One axial slice (150 of 330, counting up from the lowest) of a chest CT acquired at 120 kVp with the B45f kernel; the image is 390 mm wide and the slice is 1.00 mm thick.
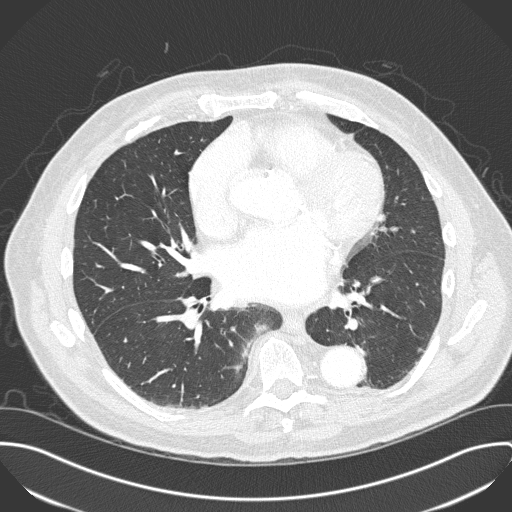
Pulmonary nodule, outlined by three of the four readers, two of them on this slice. Box on this slice left=417, top=348, right=423, bottom=353, the union of the readers' outlines on this slice; median longest diameter on this slice 4.8 mm (readers' outlines 4.1–5.5 mm). Ratings, median across the readers with their spread, for the whole nodule: texture 5/5 (solid) at the median of three readers, spread 4/5 to 5/5 (solid); median margin 4/5 (readers ranged 2/5 to 4/5); sphericity 3/5 (ovoid) at the median of three readers, spread 2/5 to 4/5; calcification absent, all three readers agreeing; internal structure soft tissue, all three readers agreeing; median subtlety 3/5 (readers ranged 3–4); malignancy likelihood 3/5 at the median of three readers, spread 2–3. Scale key (1–5): texture non-solid→solid, margin indistinct→circumscribed, sphericity linear→round, subtlety extremely subtle→obvious, malignancy likelihood highly unlikely→highly suspicious of cancer. Box edges are in pixels from the top-left corner of the image.